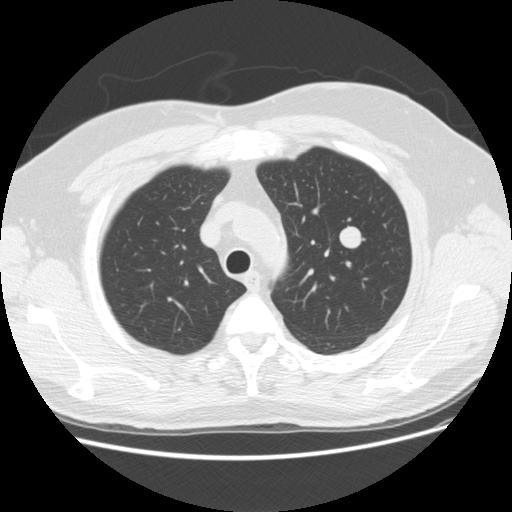
Axial chest CT slice 119 of 158 (counted from the lowest slice); 2.50 mm thick, image width 370 mm. Pulmonary nodule, outlined by all four readers. Box on this slice left=339, top=226, right=362, bottom=250, the union of the readers' outlines on this slice; longest diameter on this slice 16.8 mm on average over the four outlines (15.9–18.3 mm). Ratings, by the readers' most common answer with dissent counted, for the whole nodule: texture 5/5 (solid) from all four readers; margin 5/5 (circumscribed) from all four readers; sphericity 5/5 (round) by three of four readers; the rest gave 4/5 (one); calcification absent from all four readers; internal structure soft tissue, all four readers agreeing; subtlety 5/5, all four readers agreeing; malignancy likelihood 4/5 by two of four readers; the rest gave 2/5 (one), 5/5 (one). Scale key (1–5): texture non-solid→solid, margin indistinct→circumscribed, sphericity linear→round, subtlety extremely subtle→obvious, malignancy likelihood highly unlikely→highly suspicious of cancer. Box edges are in pixels from the top-left corner of the image.
Tube voltage 120 kVp; convolution kernel STANDARD.